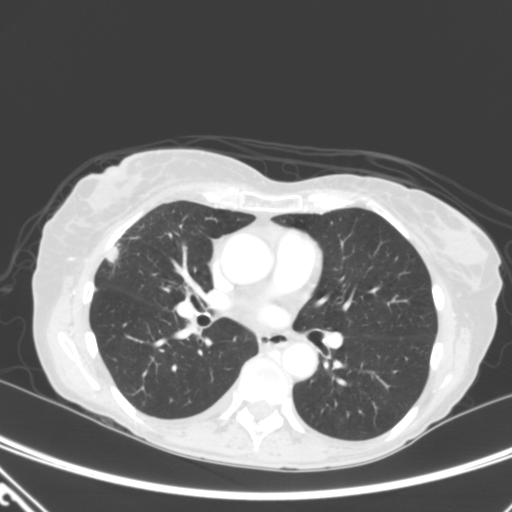
Slice 179/320 of a chest CT, counting up from the lowest; image width 339 mm, slice thickness 2.00 mm. Pulmonary nodule at left=105, top=244, right=121, bottom=264 (box = the union of the readers' outlines on this slice), outlined by all four readers; longest diameter on this slice 11.9 mm on average over the four outlines (9.0–14.8 mm). Ratings, by the readers' most common answer with dissent counted, for the whole nodule: texture 5/5 (solid) from all four readers; margin 4/5 by two of four readers; the rest gave 3/5 (one), 5/5 (circumscribed) (one); sphericity 3/5 (ovoid) by two of four readers; the rest gave 4/5 (one), 5/5 (round) (one); calcification absent from all four readers; internal structure soft tissue from all four readers; subtlety 5/5, all four readers agreeing; malignancy likelihood 5/5 by two of four readers; the rest gave 2/5 (one), 4/5 (one). Scale key (1–5): texture non-solid→solid, margin indistinct→circumscribed, sphericity linear→round, subtlety extremely subtle→obvious, malignancy likelihood highly unlikely→highly suspicious of cancer. Box edges are in pixels from the top-left corner of the image.
Scan settings: 120 kVp, B reconstruction kernel.